Axial slice 140 of 300 of a chest CT (slice 1 is the lowest), reconstructed with the D kernel at 120 kVp; 2.00 mm slice thickness and 347 mm image width.
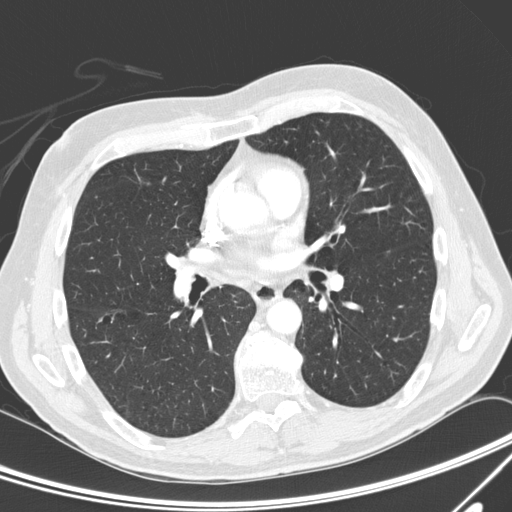
Pulmonary nodule at left=96, top=317, right=103, bottom=323 (box = that reader's outline on this slice), outlined by one of the four readers; longest diameter on this slice 6.2 mm. Ratings by that reader, for the whole nodule: texture 5/5 (solid); margin 5/5 (circumscribed); sphericity 2/5; calcification absent; internal structure soft tissue; subtlety 4/5; malignancy likelihood 2/5. Scale key (1–5): texture non-solid→solid, margin indistinct→circumscribed, sphericity linear→round, subtlety extremely subtle→obvious, malignancy likelihood highly unlikely→highly suspicious of cancer. Box edges are in pixels from the top-left corner of the image.